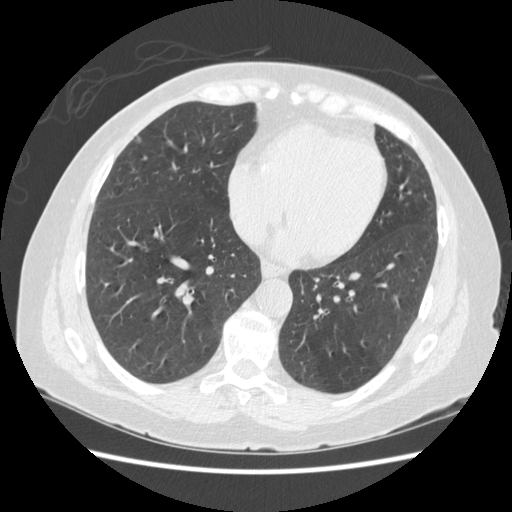
Slice 180/487 of a chest CT, counting up from the lowest; image width 360 mm, slice thickness 1.25 mm. Pulmonary nodule, outlined by two of the four readers. Box on this slice left=134, top=136, right=141, bottom=144, the union of the readers' outlines on this slice; median longest diameter on this slice 5.6 mm (readers' outlines 5.4–5.8 mm). Ratings, median across the readers with their spread, for the whole nodule: texture 3.5/5 at the median of two readers, spread 2/5 to 5/5 (solid); margin 4/5 at the median of two readers, spread 3/5 to 5/5 (circumscribed); sphericity 4/5, both readers agreeing; calcification absent from both readers; internal structure soft tissue from both readers; median subtlety 3/5 (readers ranged 2–4); malignancy likelihood 2.5/5 at the median of two readers, spread 2–3. Scale key (1–5): texture non-solid→solid, margin indistinct→circumscribed, sphericity linear→round, subtlety extremely subtle→obvious, malignancy likelihood highly unlikely→highly suspicious of cancer. Box edges are in pixels from the top-left corner of the image.
Acquired at 120 kVp and reconstructed with the STANDARD kernel.